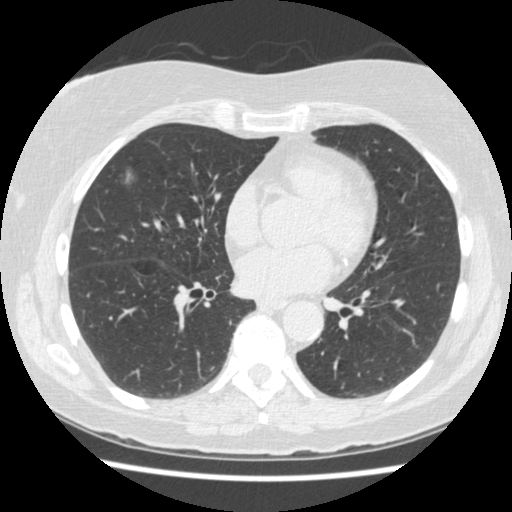
One axial slice (214 of 474, counting up from the lowest) of a chest CT acquired at 120 kVp with the STANDARD kernel; the image is 320 mm wide and the slice is 1.25 mm thick.
Pulmonary nodule outlined by all four readers; box left=119, top=166, right=138, bottom=189 (the union of the readers' outlines on this slice); longest diameter on this slice 7.6–14.7 mm across the four outlines. Ratings across the readers, for the whole nodule: texture from 2/5 to 3/5 (part-solid) across the four readers; margin from 1/5 (indistinct) to 3/5 across the four readers; sphericity from 2/5 to 5/5 (round) across the four readers; calcification absent, all four readers agreeing; internal structure soft tissue from all four readers; subtlety 3–5/5 (the readers disagree); malignancy likelihood 3–5/5 (the readers disagree). Scale key (1–5): texture non-solid→solid, margin indistinct→circumscribed, sphericity linear→round, subtlety extremely subtle→obvious, malignancy likelihood highly unlikely→highly suspicious of cancer. Box edges are in pixels from the top-left corner of the image.